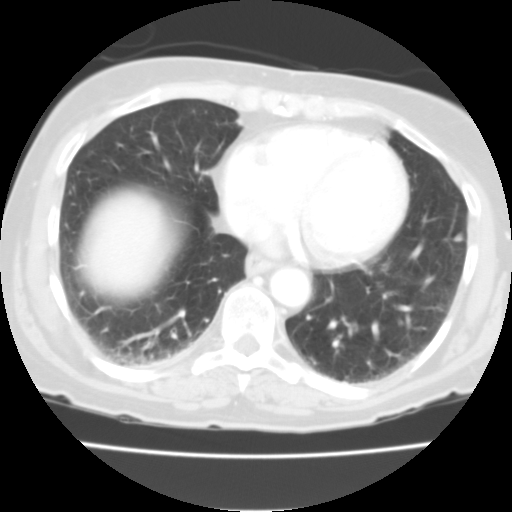
Chest CT, axial plane, 135 kVp, kernel FC01. Slice 30/90 from the bottom of the scan; thickness 3.00 mm; image width 296 mm.
Pulmonary nodule, outlined by two of the four readers. Box on this slice left=453, top=231, right=464, bottom=242, the union of the readers' outlines on this slice; longest diameter on this slice 6.5–7.4 mm across the two outlines. The readers' ratings, as ranges where they differ, for the whole nodule: texture from 2/5 to 4/5 across the two readers; margin from 1/5 (indistinct) to 2/5 across the two readers; sphericity 3/5 (ovoid), both readers agreeing; calcification absent from both readers; internal structure soft tissue, both readers agreeing; subtlety 1–3/5 (the readers disagree); malignancy likelihood 3/5 from both readers. Scale key (1–5): texture non-solid→solid, margin indistinct→circumscribed, sphericity linear→round, subtlety extremely subtle→obvious, malignancy likelihood highly unlikely→highly suspicious of cancer. Box edges are in pixels from the top-left corner of the image.